One axial slice (66 of 119, counting up from the lowest) of a chest CT acquired at 120 kVp with the LUNG kernel; the image is 380 mm wide and the slice is 2.50 mm thick.
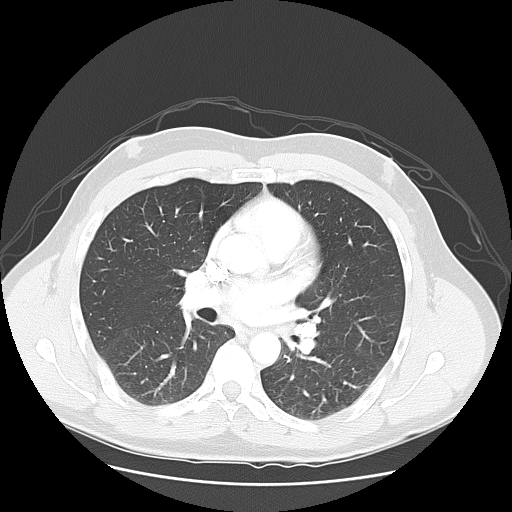
This slice carries no reader outline of a nodule 3 mm or larger.